Axial chest CT slice 145 of 265 (counted from the lowest slice); tube voltage 120 kVp, convolution kernel STANDARD; slices 1.25 mm thick, image width 452 mm.
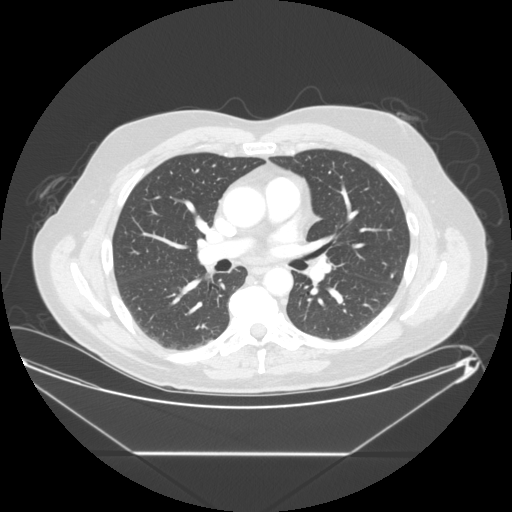
Pulmonary nodule at left=390, top=272, right=395, bottom=278 (box = the union of the readers' outlines on this slice), outlined by three of the four readers, two of them on this slice; the two outlines give a longest diameter on this slice between 3.9 and 5.9 mm. Ratings across the readers, for the whole nodule: texture 5/5 (solid), all three readers agreeing; margin 5/5 (circumscribed) from all three readers; sphericity from 3/5 (ovoid) to 5/5 (round) across the three readers; calcification solid calcification, all three readers agreeing; internal structure soft tissue, all three readers agreeing; subtlety from 4/5 to 5/5 across the three readers; malignancy likelihood 1/5, all three readers agreeing. Scale key (1–5): texture non-solid→solid, margin indistinct→circumscribed, sphericity linear→round, subtlety extremely subtle→obvious, malignancy likelihood highly unlikely→highly suspicious of cancer. Box edges are in pixels from the top-left corner of the image.